One axial slice (243 of 350, counting up from the lowest) of a chest CT acquired at 120 kVp with the C kernel; the image is 371 mm wide and the slice is 1.50 mm thick.
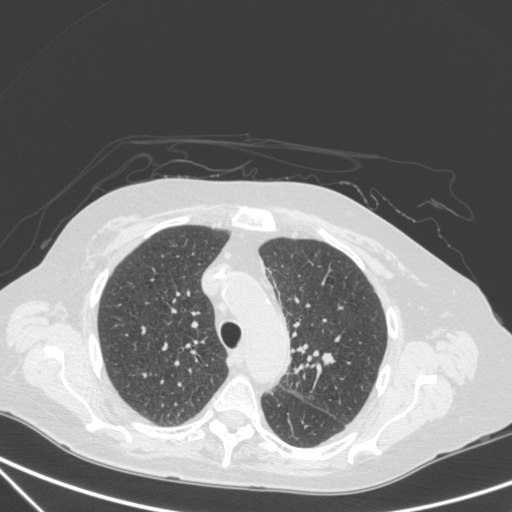
Pulmonary nodule, outlined by all four readers. Box on this slice left=321, top=353, right=336, bottom=366, the union of the readers' outlines on this slice; median longest diameter on this slice 9.9 mm (readers' outlines 9.1–11.3 mm). Median ratings and the readers' spread, for the whole nodule: texture 5/5 (solid), all four readers agreeing; margin 4/5 from all four readers; median sphericity 3/5 (ovoid) (readers ranged 3/5 (ovoid) to 4/5); calcification absent, all four readers agreeing; internal structure soft tissue, all four readers agreeing; median subtlety 5/5 (readers ranged 4–5); malignancy likelihood 3.5/5 at the median of four readers, spread 2–5. Scale key (1–5): texture non-solid→solid, margin indistinct→circumscribed, sphericity linear→round, subtlety extremely subtle→obvious, malignancy likelihood highly unlikely→highly suspicious of cancer. Box edges are in pixels from the top-left corner of the image.